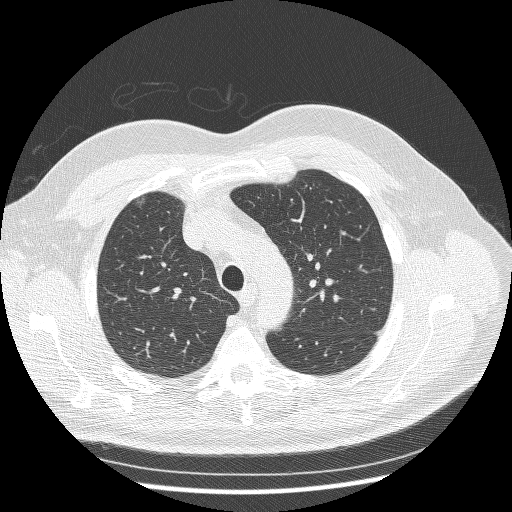
One axial slice (199 of 250, counting up from the lowest) of a chest CT acquired at 120 kVp with the BONE kernel; the image is 369 mm wide and the slice is 1.25 mm thick.
Pulmonary nodule at left=133, top=195, right=147, bottom=211 (box = the union of the readers' outlines on this slice), outlined by three of the four readers; the three outlines give a longest diameter on this slice between 8.8 and 11.7 mm. Ratings across the readers, for the whole nodule: texture 1/5 (non-solid) from all three readers; margin from 1/5 (indistinct) to 2/5 across the three readers; sphericity from 2/5 to 3/5 (ovoid) across the three readers; calcification absent from all three readers; internal structure soft tissue from all three readers; subtlety rated between 1 and 3 out of 5 by the three readers; malignancy likelihood from 3/5 to 4/5 across the three readers. Scale key (1–5): texture non-solid→solid, margin indistinct→circumscribed, sphericity linear→round, subtlety extremely subtle→obvious, malignancy likelihood highly unlikely→highly suspicious of cancer. Box edges are in pixels from the top-left corner of the image.